Chest CT, axial plane, 120 kVp, kernel B30f. Slice 220/425 from the bottom of the scan; thickness 0.75 mm; image width 276 mm.
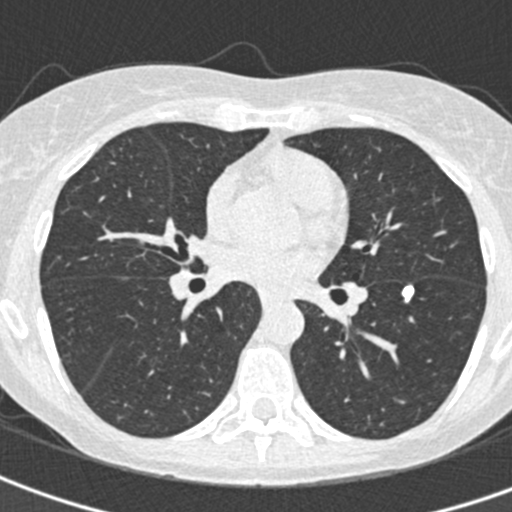
Pulmonary nodule outlined by all four readers; box left=402, top=285, right=415, bottom=303 (the union of the readers' outlines on this slice); median longest diameter on this slice 9.5 mm (readers' outlines 7.3–10.1 mm). Median ratings and the readers' spread, for the whole nodule: texture 5/5 (solid) from all four readers; margin 5/5 (circumscribed) from all four readers; median sphericity 4/5 (readers ranged 2/5 to 5/5 (round)); calcification solid calcification, all four readers agreeing; internal structure soft tissue from all four readers; subtlety 5/5, all four readers agreeing; malignancy likelihood 1/5, all four readers agreeing. Scale key (1–5): texture non-solid→solid, margin indistinct→circumscribed, sphericity linear→round, subtlety extremely subtle→obvious, malignancy likelihood highly unlikely→highly suspicious of cancer. Box edges are in pixels from the top-left corner of the image.